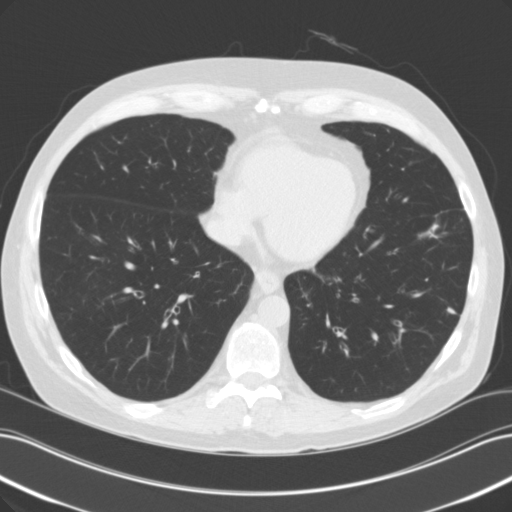
Axial chest CT slice 42 of 118 (counted from the lowest slice); 3.00 mm thick, image width 362 mm. Pulmonary nodule outlined by all four readers; box left=446, top=306, right=457, bottom=315 (the union of the readers' outlines on this slice); longest diameter on this slice 8.1 mm on average over the four outlines (7.5–8.9 mm). The readers' prevailing ratings and who disagreed, for the whole nodule: texture 5/5 (solid) by three of four readers; the rest gave 4/5 (one); margin split among the readers: 4/5 (two), 5/5 (circumscribed) (two); sphericity 2/5 from all four readers; calcification absent from all four readers; internal structure soft tissue from all four readers; subtlety split among the readers: 3/5 (two), 5/5 (two); malignancy likelihood 3/5 by two of four readers; the rest gave 1/5 (one), 2/5 (one). Scale key (1–5): texture non-solid→solid, margin indistinct→circumscribed, sphericity linear→round, subtlety extremely subtle→obvious, malignancy likelihood highly unlikely→highly suspicious of cancer. Box edges are in pixels from the top-left corner of the image.
Scan settings: 120 kVp, B31f reconstruction kernel.